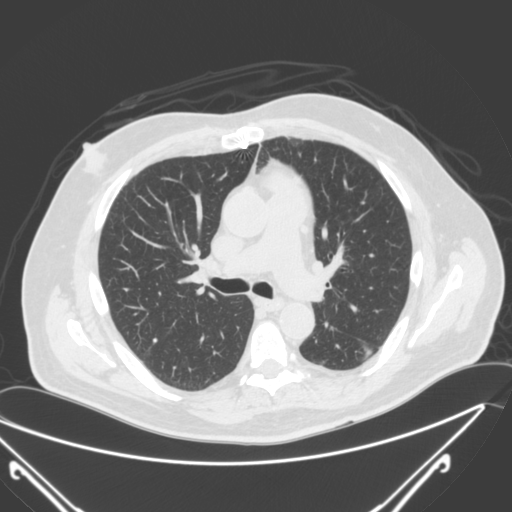
One axial slice (169 of 290, counting up from the lowest) of a chest CT acquired at 120 kVp with the B kernel; the image is 418 mm wide and the slice is 2.00 mm thick.
Pulmonary nodule outlined by two of the four readers; box left=153, top=338, right=158, bottom=344 (the union of the readers' outlines on this slice); longest diameter on this slice 4.4–5.5 mm across the two outlines. The readers' ratings, as ranges where they differ, for the whole nodule: texture 5/5 (solid) from both readers; margin 5/5 (circumscribed) from both readers; sphericity 5/5 (round), both readers agreeing; calcification solid calcification, both readers agreeing; internal structure soft tissue, both readers agreeing; subtlety 5/5, both readers agreeing; malignancy likelihood 1/5, both readers agreeing. Scale key (1–5): texture non-solid→solid, margin indistinct→circumscribed, sphericity linear→round, subtlety extremely subtle→obvious, malignancy likelihood highly unlikely→highly suspicious of cancer. Box edges are in pixels from the top-left corner of the image.